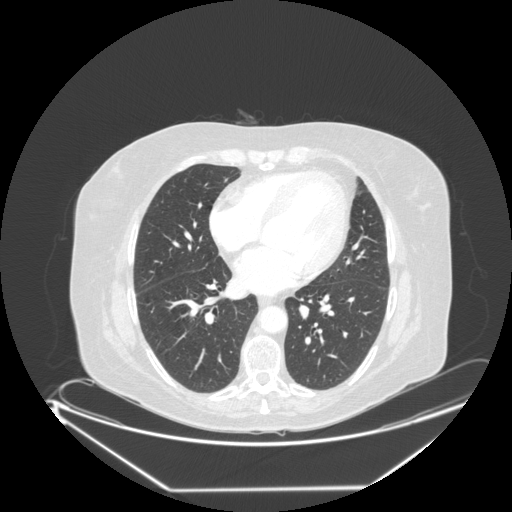
One axial slice (115 of 265, counting up from the lowest) of a chest CT acquired at 120 kVp with the STANDARD kernel; the image is 483 mm wide and the slice is 1.25 mm thick.
The readers outlined no nodule of 3 mm or more on this slice.